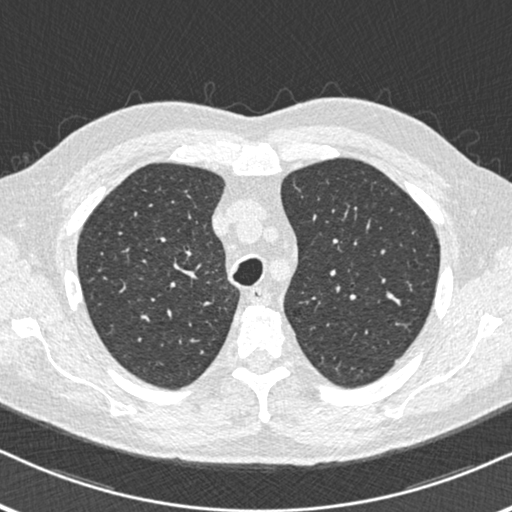
Axial slice 353 of 455 of a chest CT (slice 1 is the lowest), reconstructed with the B30f kernel at 120 kVp; 0.75 mm slice thickness and 324 mm image width.
Pulmonary nodule, outlined by one of the four readers. Box on this slice left=200, top=349, right=204, bottom=354, that reader's outline on this slice; longest diameter on this slice 3.7 mm. Ratings by that reader, for the whole nodule: texture 5/5 (solid); margin 5/5 (circumscribed); sphericity 4/5; calcification absent; internal structure soft tissue; subtlety 5/5; malignancy likelihood 3/5. Scale key (1–5): texture non-solid→solid, margin indistinct→circumscribed, sphericity linear→round, subtlety extremely subtle→obvious, malignancy likelihood highly unlikely→highly suspicious of cancer. Box edges are in pixels from the top-left corner of the image.